Axial slice 279 of 490 of a chest CT (slice 1 is the lowest), reconstructed with the STANDARD kernel at 120 kVp; 1.25 mm slice thickness and 280 mm image width.
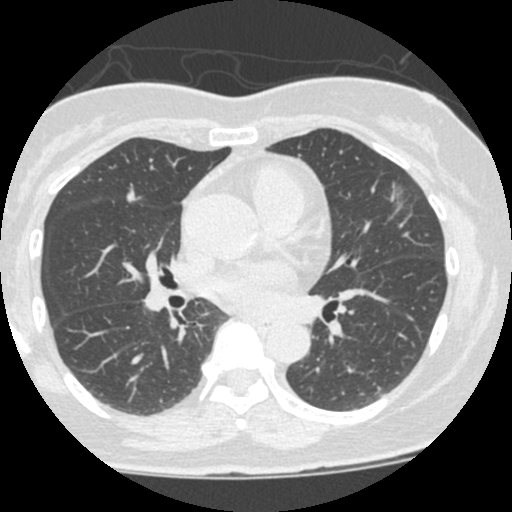
Pulmonary nodule, outlined by two of the four readers. Box on this slice left=383, top=181, right=411, bottom=221, the union of the readers' outlines on this slice; median longest diameter on this slice 21.1 mm (readers' outlines 20.9–21.2 mm). Median ratings and the readers' spread, for the whole nodule: texture 1/5 (non-solid) from both readers; margin 1.5/5 at the median of two readers, spread 1/5 (indistinct) to 2/5; sphericity 3.5/5 at the median of two readers, spread 2/5 to 5/5 (round); calcification absent from both readers; internal structure soft tissue from both readers; median subtlety 3/5 (readers ranged 1–5); malignancy likelihood 2.5/5 at the median of two readers, spread 2–3. Scale key (1–5): texture non-solid→solid, margin indistinct→circumscribed, sphericity linear→round, subtlety extremely subtle→obvious, malignancy likelihood highly unlikely→highly suspicious of cancer. Box edges are in pixels from the top-left corner of the image.